Axial slice 73 of 123 of a chest CT (slice 1 is the lowest), reconstructed with the BONE kernel at 140 kVp; 2.50 mm slice thickness and 360 mm image width.
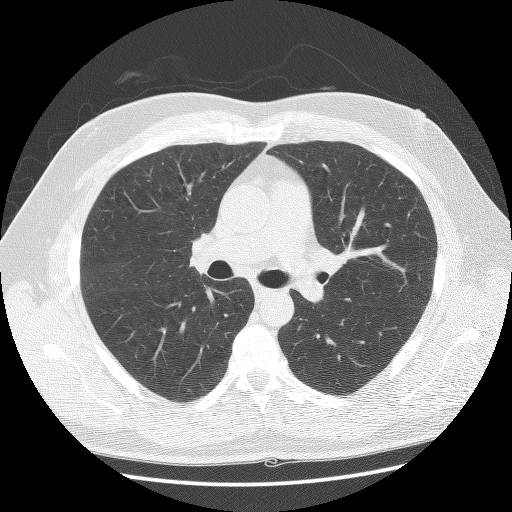
Pulmonary nodule, outlined by three of the four readers. Box on this slice left=345, top=297, right=352, bottom=302, the union of the readers' outlines on this slice; median longest diameter on this slice 5.1 mm (readers' outlines 4.1–5.7 mm). Median ratings and the readers' spread, for the whole nodule: median texture 5/5 (solid) (readers ranged 3/5 (part-solid) to 5/5 (solid)); margin 4/5 at the median of three readers, spread 4/5 to 5/5 (circumscribed); median sphericity 4/5 (readers ranged 3/5 (ovoid) to 4/5); calcification absent from all three readers; internal structure soft tissue, all three readers agreeing; subtlety 4/5 at the median of three readers, spread 4–5; malignancy likelihood 3/5, all three readers agreeing. Scale key (1–5): texture non-solid→solid, margin indistinct→circumscribed, sphericity linear→round, subtlety extremely subtle→obvious, malignancy likelihood highly unlikely→highly suspicious of cancer. Box edges are in pixels from the top-left corner of the image.